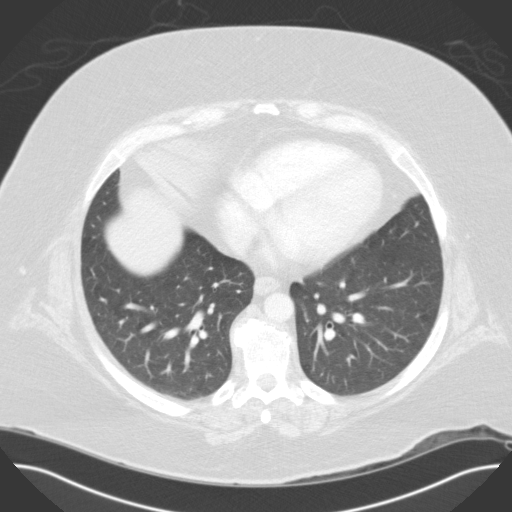
Chest CT, axial plane, 120 kVp, kernel B31f. Slice 63/117 from the bottom of the scan; thickness 3.00 mm; image width 399 mm.
None of the four readers outlined a nodule of 3 mm or more on this slice.